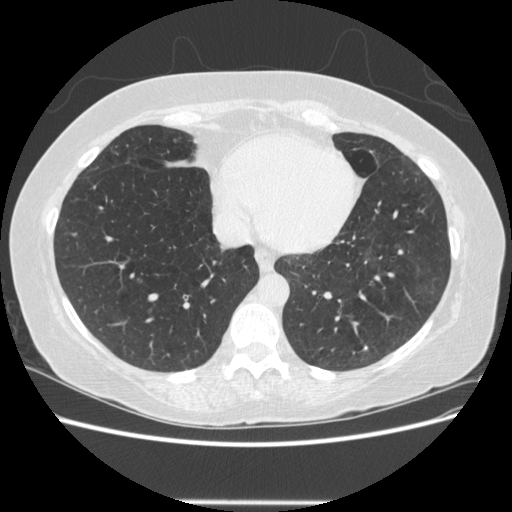
Axial chest CT slice 175 of 513 (counted from the lowest slice); 1.25 mm thick, image width 360 mm. Pulmonary nodule, outlined by all four readers. Box on this slice left=363, top=345, right=369, bottom=351, the union of the readers' outlines on this slice; median longest diameter on this slice 3.7 mm (readers' outlines 2.0–4.7 mm). Median ratings and the readers' spread, for the whole nodule: texture 5/5 (solid) from all four readers; median margin 4.5/5 (readers ranged 1/5 (indistinct) to 5/5 (circumscribed)); median sphericity 5/5 (round) (readers ranged 3/5 (ovoid) to 5/5 (round)); calcification: solid calcification (three), absent (one); internal structure soft tissue, all four readers agreeing; median subtlety 5/5 (readers ranged 4–5); malignancy likelihood 1/5 at the median of four readers, spread 1–4. Scale key (1–5): texture non-solid→solid, margin indistinct→circumscribed, sphericity linear→round, subtlety extremely subtle→obvious, malignancy likelihood highly unlikely→highly suspicious of cancer. Box edges are in pixels from the top-left corner of the image.
Acquired at 120 kVp and reconstructed with the STANDARD kernel.